Axial chest CT slice 111 of 301 (counted from the lowest slice); tube voltage 120 kVp, convolution kernel STANDARD; slices 1.25 mm thick, image width 350 mm.
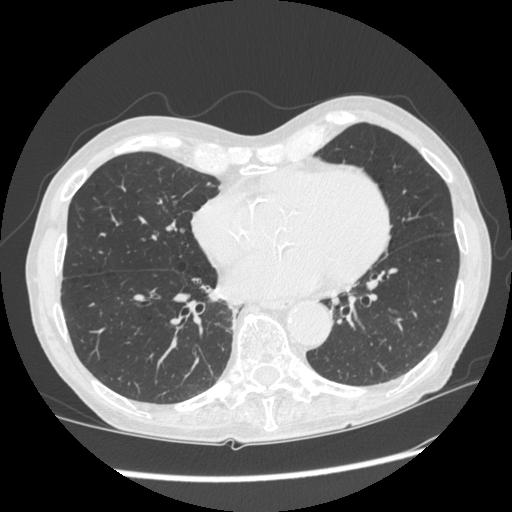
Pulmonary nodule at left=76, top=207, right=84, bottom=210 (box = the one reader's outline on this slice), outlined by all four readers, one of them on this slice; longest diameter on this slice 5.6 mm. The readers' prevailing ratings and who disagreed, for the whole nodule: most readers (three of four) put texture at 5/5 (solid), others 3/5 (part-solid) (one); margin 4/5 by two of four readers; the rest gave 2/5 (one), 5/5 (circumscribed) (one); sphericity 2/5 by three of four readers; the rest gave 4/5 (one); calcification absent, all four readers agreeing; internal structure soft tissue, all four readers agreeing; subtlety 4/5 by three of four readers; the rest gave 3/5 (one); malignancy likelihood split among the readers: 2/5 (two), 3/5 (two). Scale key (1–5): texture non-solid→solid, margin indistinct→circumscribed, sphericity linear→round, subtlety extremely subtle→obvious, malignancy likelihood highly unlikely→highly suspicious of cancer. Box edges are in pixels from the top-left corner of the image.